Chest CT, axial plane, 120 kVp, kernel STANDARD. Slice 166/277 from the bottom of the scan; thickness 1.25 mm; image width 450 mm.
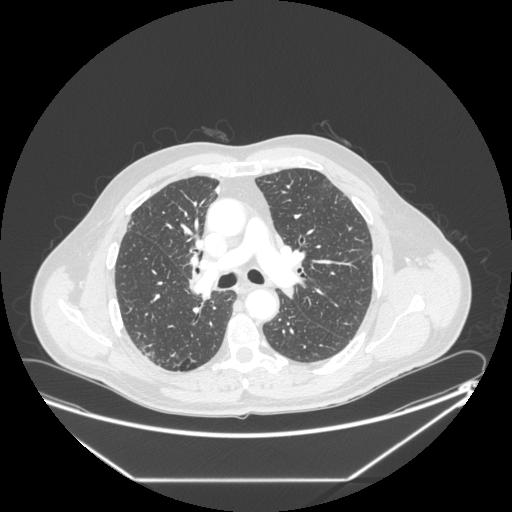
This slice carries no reader outline of a nodule 3 mm or larger.